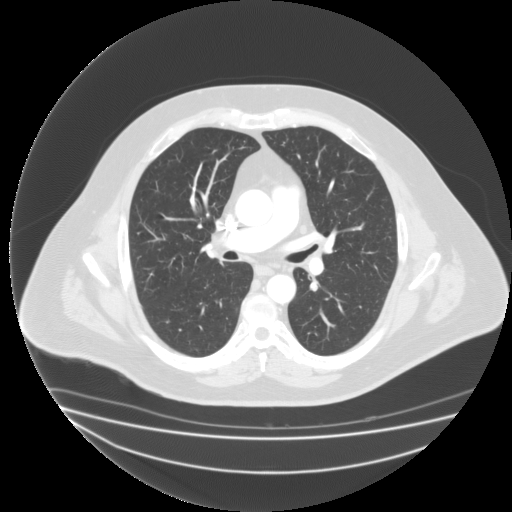
This is axial slice 110 of 183 (slice 1 is the lowest) of a chest CT; the image is 484 mm wide and the slice is 2.00 mm thick. The readers outlined no nodule of 3 mm or more on this slice.
Acquired at 135 kVp and reconstructed with the FC03 kernel.